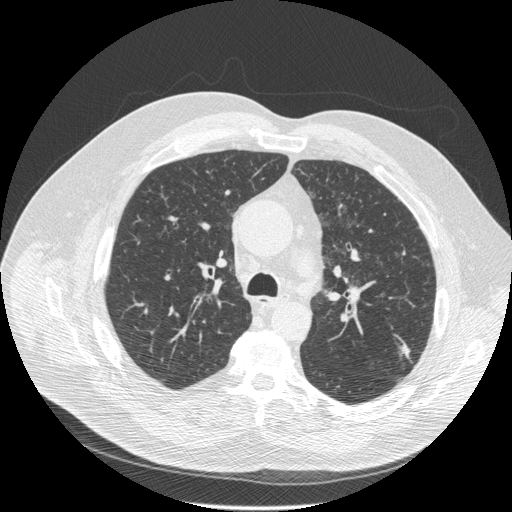
This is axial slice 327 of 516 (slice 1 is the lowest) of a chest CT; the image is 420 mm wide and the slice is 1.25 mm thick. Pulmonary nodule outlined by three of the four readers, two of them on this slice; box left=400, top=346, right=410, bottom=359 (the union of the readers' outlines on this slice); the two outlines give a longest diameter on this slice between 10.5 and 11.0 mm. The readers' ratings, as ranges where they differ, for the whole nodule: texture from 3/5 (part-solid) to 5/5 (solid) across the three readers; margin from 3/5 to 4/5 across the three readers; sphericity 2/5 from all three readers; calcification absent, all three readers agreeing; internal structure soft tissue from all three readers; subtlety 5/5, all three readers agreeing; malignancy likelihood 4/5 from all three readers. Scale key (1–5): texture non-solid→solid, margin indistinct→circumscribed, sphericity linear→round, subtlety extremely subtle→obvious, malignancy likelihood highly unlikely→highly suspicious of cancer. Box edges are in pixels from the top-left corner of the image.
Tube voltage 120 kVp; convolution kernel STANDARD.